Axial slice 363 of 538 of a chest CT (slice 1 is the lowest), reconstructed with the B30f kernel at 120 kVp; 0.75 mm slice thickness and 310 mm image width.
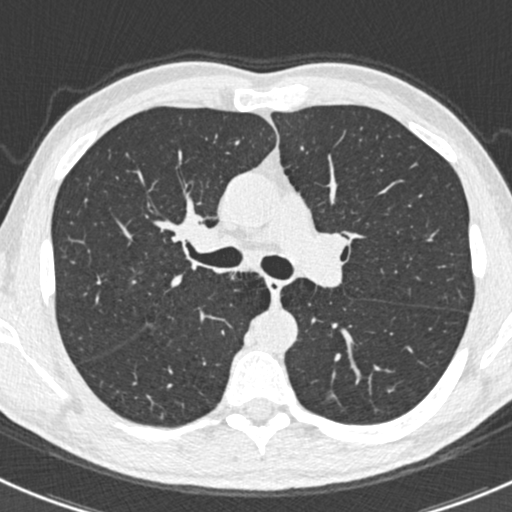
This slice carries no reader outline of a nodule 3 mm or larger.